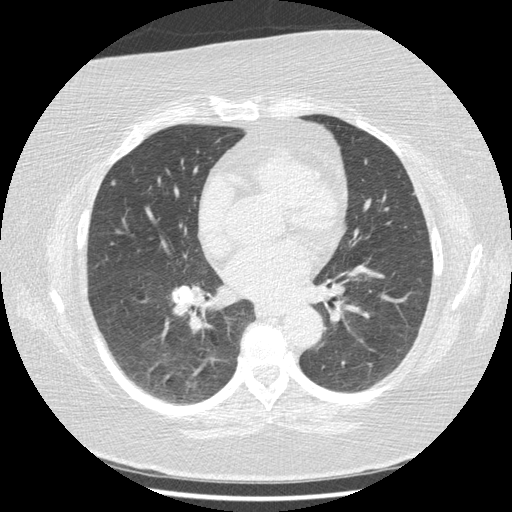
Chest CT, axial plane, 120 kVp, kernel STANDARD. Slice 218/417 from the bottom of the scan; thickness 1.25 mm; image width 360 mm.
Pulmonary nodule at left=110, top=179, right=116, bottom=186 (box = the union of the readers' outlines on this slice), outlined by two of the four readers; median longest diameter on this slice 5.2 mm (readers' outlines 5.0–5.5 mm). Ratings, median across the readers with their spread, for the whole nodule: texture 5/5 (solid), both readers agreeing; margin 5/5 (circumscribed) from both readers; sphericity 4/5, both readers agreeing; calcification absent from both readers; internal structure soft tissue, both readers agreeing; median subtlety 4/5 (readers ranged 3–5); median malignancy likelihood 2.5/5 (readers ranged 2–3). Scale key (1–5): texture non-solid→solid, margin indistinct→circumscribed, sphericity linear→round, subtlety extremely subtle→obvious, malignancy likelihood highly unlikely→highly suspicious of cancer. Box edges are in pixels from the top-left corner of the image.